Axial chest CT slice 199 of 509 (counted from the lowest slice); tube voltage 120 kVp, convolution kernel STANDARD; slices 1.25 mm thick, image width 360 mm.
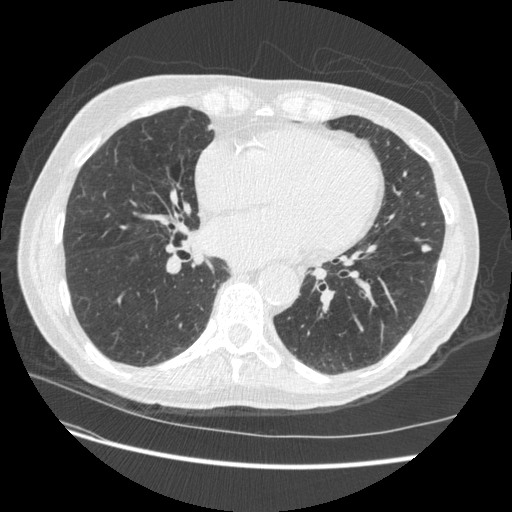
Pulmonary nodule at left=421, top=243, right=433, bottom=253 (box = the union of the readers' outlines on this slice), outlined by three of the four readers; the three outlines give a longest diameter on this slice between 6.0 and 8.7 mm. Ratings across the readers, for the whole nodule: texture 5/5 (solid) from all three readers; margin 4/5, all three readers agreeing; sphericity from 3/5 (ovoid) to 4/5 across the three readers; calcification absent, all three readers agreeing; internal structure soft tissue from all three readers; subtlety from 4/5 to 5/5 across the three readers; malignancy likelihood from 2/5 to 5/5 across the three readers. Scale key (1–5): texture non-solid→solid, margin indistinct→circumscribed, sphericity linear→round, subtlety extremely subtle→obvious, malignancy likelihood highly unlikely→highly suspicious of cancer. Box edges are in pixels from the top-left corner of the image.